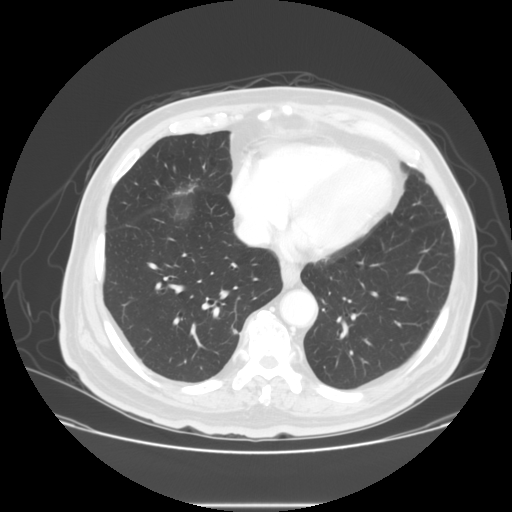
Axial slice 56 of 133 of a chest CT (slice 1 is the lowest), reconstructed with the STANDARD kernel at 140 kVp; 2.50 mm slice thickness and 400 mm image width.
Pulmonary nodule outlined by two of the four readers; box left=231, top=329, right=237, bottom=334 (the union of the readers' outlines on this slice); median longest diameter on this slice 5.0 mm (readers' outlines 4.4–5.6 mm). Median ratings and the readers' spread, for the whole nodule: texture 5/5 (solid) from both readers; median margin 3.5/5 (readers ranged 2/5 to 5/5 (circumscribed)); sphericity 3.5/5 at the median of two readers, spread 2/5 to 5/5 (round); calcification absent, both readers agreeing; internal structure soft tissue from both readers; subtlety 3/5, both readers agreeing; malignancy likelihood 2/5 from both readers. Scale key (1–5): texture non-solid→solid, margin indistinct→circumscribed, sphericity linear→round, subtlety extremely subtle→obvious, malignancy likelihood highly unlikely→highly suspicious of cancer. Box edges are in pixels from the top-left corner of the image.